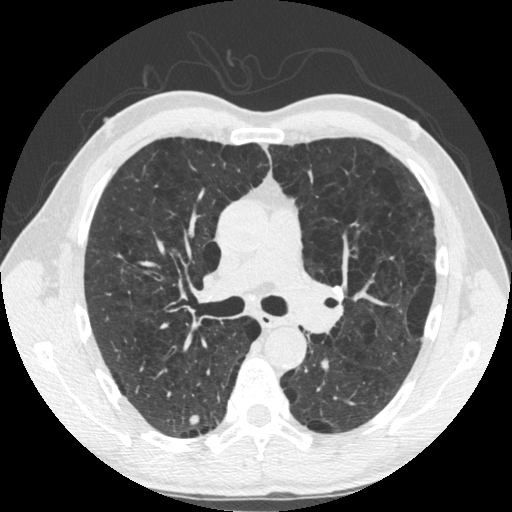
Chest CT, axial plane, 120 kVp, kernel STANDARD. Slice 323/535 from the bottom of the scan; thickness 1.25 mm; image width 340 mm.
Pulmonary nodule, outlined by all four readers. Box on this slice left=188, top=414, right=199, bottom=425, the union of the readers' outlines on this slice; longest diameter on this slice 8.2 mm on average over the four outlines (7.7–8.9 mm). Ratings, by the readers' most common answer with dissent counted, for the whole nodule: texture 5/5 (solid) from all four readers; margin 5/5 (circumscribed) from all four readers; sphericity 5/5 (round) by two of four readers; the rest gave 3/5 (ovoid) (one), 4/5 (one); calcification absent by three of four readers, laminated calcification (one); internal structure soft tissue from all four readers; subtlety 5/5 from all four readers; malignancy likelihood 1/5 by two of four readers; the rest gave 4/5 (one), 5/5 (one). Scale key (1–5): texture non-solid→solid, margin indistinct→circumscribed, sphericity linear→round, subtlety extremely subtle→obvious, malignancy likelihood highly unlikely→highly suspicious of cancer. Box edges are in pixels from the top-left corner of the image.